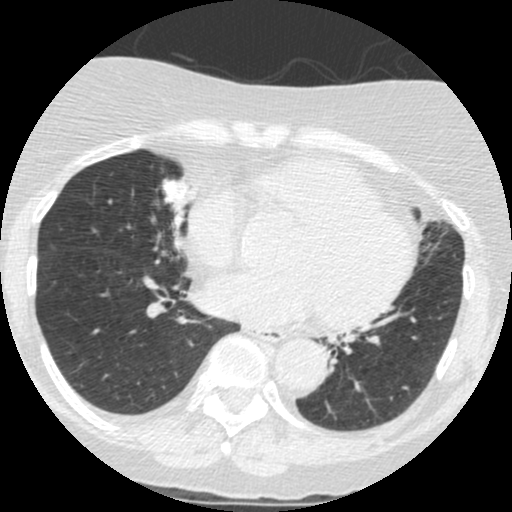
Axial slice 164 of 426 of a chest CT (slice 1 is the lowest), reconstructed with the STANDARD kernel at 120 kVp; 1.25 mm slice thickness and 280 mm image width.
Pulmonary nodule, outlined by all four readers. Box on this slice left=161, top=176, right=189, bottom=208, the union of the readers' outlines on this slice; median longest diameter on this slice 16.8 mm (readers' outlines 15.2–18.2 mm). Ratings, median across the readers with their spread, for the whole nodule: median texture 5/5 (solid) (readers ranged 4/5 to 5/5 (solid)); median margin 3.5/5 (readers ranged 2/5 to 5/5 (circumscribed)); sphericity 4/5 at the median of four readers, spread 3/5 (ovoid) to 5/5 (round); calcification: absent (three), non-central calcification (one); internal structure soft tissue, all four readers agreeing; median subtlety 4.5/5 (readers ranged 3–5); median malignancy likelihood 3.5/5 (readers ranged 2–4). Scale key (1–5): texture non-solid→solid, margin indistinct→circumscribed, sphericity linear→round, subtlety extremely subtle→obvious, malignancy likelihood highly unlikely→highly suspicious of cancer. Box edges are in pixels from the top-left corner of the image.